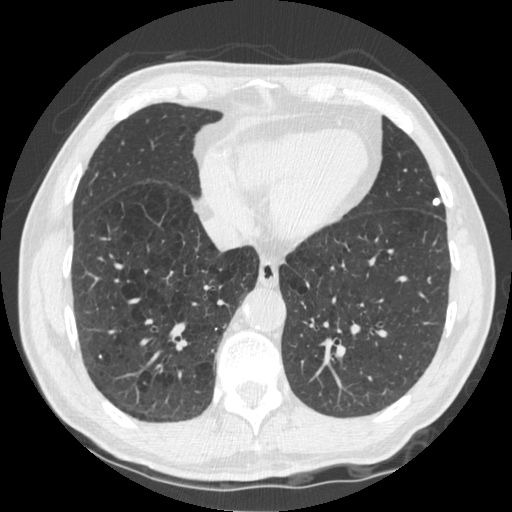
Axial chest CT slice 161 of 535 (counted from the lowest slice); 1.25 mm thick, image width 340 mm. Pulmonary nodule outlined by three of the four readers; box left=432, top=197, right=440, bottom=206 (the union of the readers' outlines on this slice); longest diameter on this slice 5.7 mm on average over the three outlines (5.2–6.3 mm). Ratings, by the readers' most common answer with dissent counted, for the whole nodule: texture 5/5 (solid) from all three readers; margin 5/5 (circumscribed) from all three readers; sphericity 5/5 (round) from all three readers; calcification solid calcification, all three readers agreeing; internal structure soft tissue from all three readers; subtlety 5/5 from all three readers; malignancy likelihood 1/5 from all three readers. Scale key (1–5): texture non-solid→solid, margin indistinct→circumscribed, sphericity linear→round, subtlety extremely subtle→obvious, malignancy likelihood highly unlikely→highly suspicious of cancer. Box edges are in pixels from the top-left corner of the image.
Tube voltage 120 kVp; convolution kernel STANDARD.